Axial chest CT slice 113 of 145 (counted from the lowest slice); tube voltage 120 kVp, convolution kernel STANDARD; slices 2.50 mm thick, image width 320 mm.
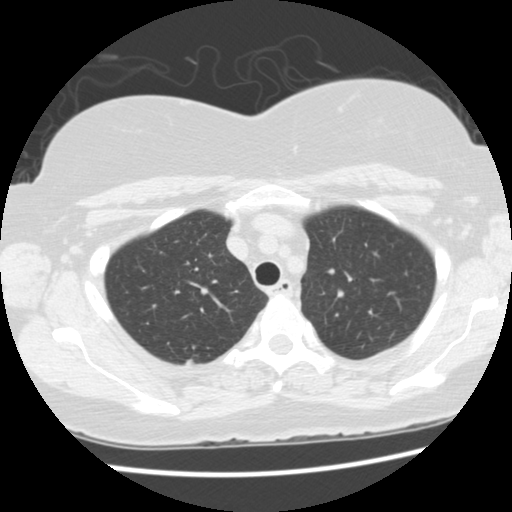
Pulmonary nodule outlined by one of the four readers; box left=185, top=360, right=195, bottom=365 (that reader's outline on this slice); longest diameter on this slice 6.5 mm. Ratings by that reader, for the whole nodule: texture 5/5 (solid); margin 5/5 (circumscribed); sphericity 3/5 (ovoid); calcification absent; internal structure soft tissue; subtlety 5/5; malignancy likelihood 3/5. Scale key (1–5): texture non-solid→solid, margin indistinct→circumscribed, sphericity linear→round, subtlety extremely subtle→obvious, malignancy likelihood highly unlikely→highly suspicious of cancer. Box edges are in pixels from the top-left corner of the image.